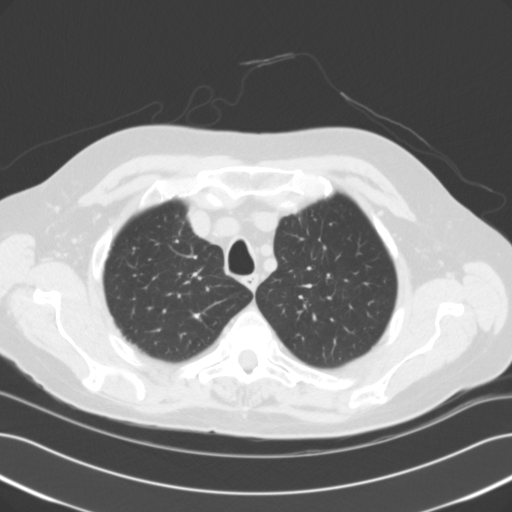
Axial slice 98 of 118 of a chest CT (slice 1 is the lowest), reconstructed with the B31f kernel at 120 kVp; 3.00 mm slice thickness and 362 mm image width.
Pulmonary nodule outlined by two of the four readers; box left=194, top=313, right=200, bottom=319 (the union of the readers' outlines on this slice); the two outlines give a longest diameter on this slice of 5.0 mm. Ratings across the readers, for the whole nodule: texture 5/5 (solid), both readers agreeing; margin from 4/5 to 5/5 (circumscribed) across the two readers; sphericity from 2/5 to 4/5 across the two readers; calcification solid calcification from both readers; internal structure soft tissue, both readers agreeing; subtlety from 1/5 to 5/5 across the two readers; malignancy likelihood 1/5, both readers agreeing. Scale key (1–5): texture non-solid→solid, margin indistinct→circumscribed, sphericity linear→round, subtlety extremely subtle→obvious, malignancy likelihood highly unlikely→highly suspicious of cancer. Box edges are in pixels from the top-left corner of the image.